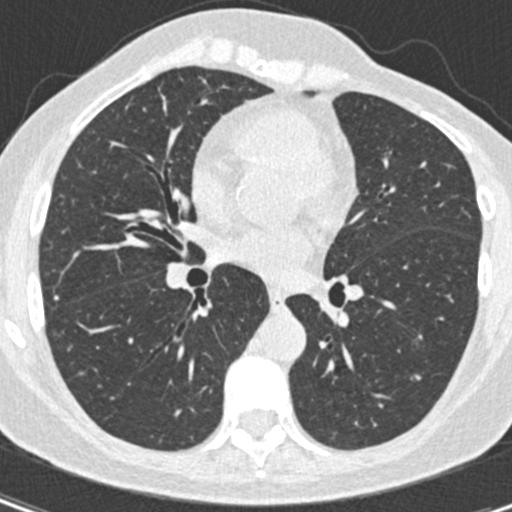
Chest CT, axial plane, 120 kVp, kernel B30f. Slice 209/408 from the bottom of the scan; thickness 0.75 mm; image width 272 mm.
Pulmonary nodule, outlined by one of the four readers. Box on this slice left=54, top=296, right=59, bottom=301, that reader's outline on this slice; longest diameter on this slice 3.1 mm. Ratings by that reader, for the whole nodule: texture 5/5 (solid); margin 5/5 (circumscribed); sphericity 5/5 (round); calcification absent; internal structure soft tissue; subtlety 5/5; malignancy likelihood 2/5. Scale key (1–5): texture non-solid→solid, margin indistinct→circumscribed, sphericity linear→round, subtlety extremely subtle→obvious, malignancy likelihood highly unlikely→highly suspicious of cancer. Box edges are in pixels from the top-left corner of the image.